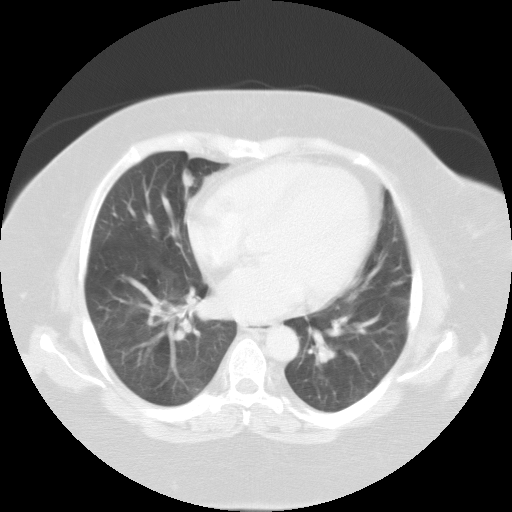
Axial chest CT slice 58 of 102 (counted from the lowest slice); tube voltage 135 kVp, convolution kernel FC01; slices 3.00 mm thick, image width 414 mm.
Pulmonary nodule at left=182, top=169, right=194, bottom=188 (box = the union of the readers' outlines on this slice), outlined by all four readers; longest diameter on this slice 13.7–15.1 mm across the four outlines. Ratings across the readers, for the whole nodule: texture from 3/5 (part-solid) to 5/5 (solid) across the four readers; margin from 2/5 to 5/5 (circumscribed) across the four readers; sphericity from 2/5 to 3/5 (ovoid) across the four readers; calcification absent, all four readers agreeing; internal structure soft tissue from all four readers; subtlety rated between 3 and 5 out of 5 by the four readers; malignancy likelihood rated between 1 and 4 out of 5 by the four readers. Scale key (1–5): texture non-solid→solid, margin indistinct→circumscribed, sphericity linear→round, subtlety extremely subtle→obvious, malignancy likelihood highly unlikely→highly suspicious of cancer. Box edges are in pixels from the top-left corner of the image.